Chest CT, axial plane, 120 kVp, kernel STANDARD. Slice 364/481 from the bottom of the scan; thickness 1.25 mm; image width 360 mm.
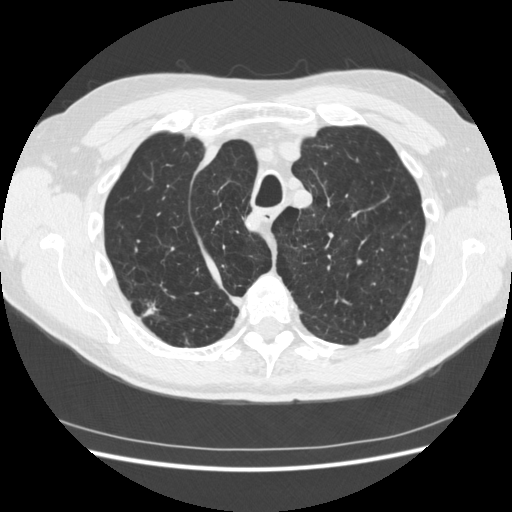
Pulmonary nodule, outlined by all four readers. Box on this slice left=133, top=298, right=160, bottom=319, the union of the readers' outlines on this slice; the four outlines give a longest diameter on this slice between 8.0 and 19.3 mm. Ratings across the readers, for the whole nodule: texture from 4/5 to 5/5 (solid) across the four readers; margin from 1/5 (indistinct) to 4/5 across the four readers; sphericity from 2/5 to 5/5 (round) across the four readers; calcification absent from all four readers; internal structure soft tissue, all four readers agreeing; subtlety 5/5 from all four readers; malignancy likelihood from 4/5 to 5/5 across the four readers. Scale key (1–5): texture non-solid→solid, margin indistinct→circumscribed, sphericity linear→round, subtlety extremely subtle→obvious, malignancy likelihood highly unlikely→highly suspicious of cancer. Box edges are in pixels from the top-left corner of the image.